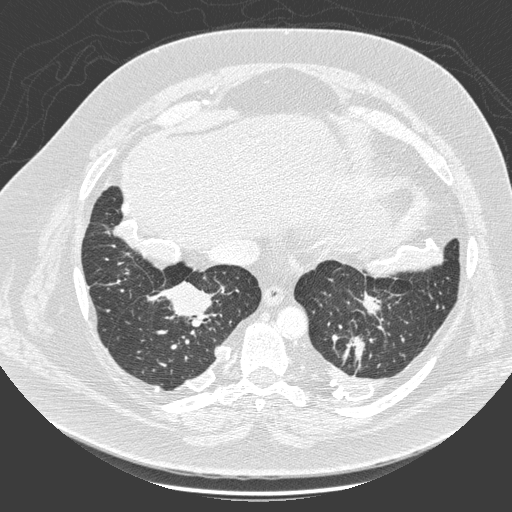
Chest CT, axial plane, 140 kVp, kernel D. Slice 68/280 from the bottom of the scan; thickness 1.00 mm; image width 410 mm.
Pulmonary nodule outlined by one of the four readers; box left=162, top=282, right=210, bottom=318 (that reader's outline on this slice); longest diameter on this slice 39.4 mm. That reader's ratings, for the whole nodule: texture 5/5 (solid); margin 4/5; sphericity 5/5 (round); calcification non-central calcification; internal structure soft tissue; subtlety 5/5; malignancy likelihood 5/5. Scale key (1–5): texture non-solid→solid, margin indistinct→circumscribed, sphericity linear→round, subtlety extremely subtle→obvious, malignancy likelihood highly unlikely→highly suspicious of cancer. Box edges are in pixels from the top-left corner of the image.